Axial chest CT slice 70 of 246 (counted from the lowest slice); tube voltage 120 kVp, convolution kernel BONE; slices 1.25 mm thick, image width 290 mm.
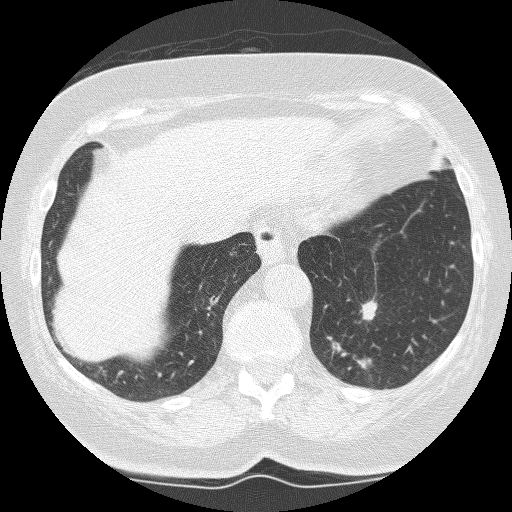
Pulmonary nodule at left=359, top=298, right=378, bottom=322 (box = the union of the readers' outlines on this slice), outlined by all four readers; longest diameter on this slice 13.1 mm on average over the four outlines (11.3–14.5 mm). Ratings, by the readers' most common answer with dissent counted, for the whole nodule: texture 5/5 (solid), all four readers agreeing; margin split among the readers: 2/5 (two), 4/5 (two); sphericity 4/5 by two of four readers; the rest gave 2/5 (one), 3/5 (ovoid) (one); calcification absent, all four readers agreeing; internal structure soft tissue, all four readers agreeing; subtlety split among the readers: 4/5 (two), 5/5 (two); malignancy likelihood 5/5 by two of four readers; the rest gave 3/5 (one), 4/5 (one). Scale key (1–5): texture non-solid→solid, margin indistinct→circumscribed, sphericity linear→round, subtlety extremely subtle→obvious, malignancy likelihood highly unlikely→highly suspicious of cancer. Box edges are in pixels from the top-left corner of the image.